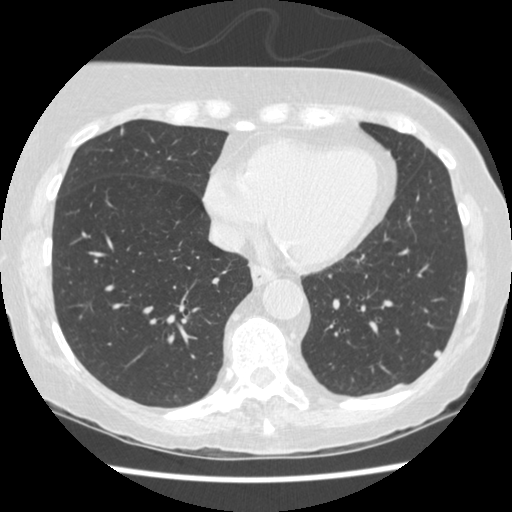
Chest CT, axial plane, 120 kVp, kernel STANDARD. Slice 126/458 from the bottom of the scan; thickness 1.25 mm; image width 320 mm.
Pulmonary nodule at left=433, top=349, right=442, bottom=359 (box = the union of the readers' outlines on this slice), outlined by all four readers; median longest diameter on this slice 5.6 mm (readers' outlines 5.4–6.5 mm). Ratings, median across the readers with their spread, for the whole nodule: median texture 5/5 (solid) (readers ranged 4/5 to 5/5 (solid)); margin 5/5 (circumscribed) at the median of four readers, spread 3/5 to 5/5 (circumscribed); sphericity 4/5 at the median of four readers, spread 2/5 to 4/5; calcification absent from all four readers; internal structure soft tissue, all four readers agreeing; subtlety 4/5 at the median of four readers, spread 3–5; median malignancy likelihood 2.5/5 (readers ranged 2–3). Scale key (1–5): texture non-solid→solid, margin indistinct→circumscribed, sphericity linear→round, subtlety extremely subtle→obvious, malignancy likelihood highly unlikely→highly suspicious of cancer. Box edges are in pixels from the top-left corner of the image.